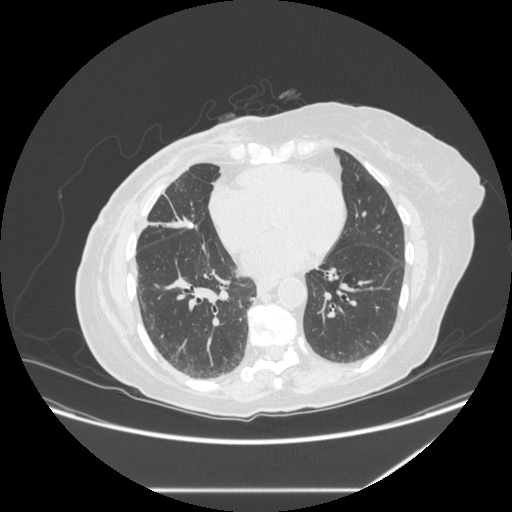
Axial chest CT slice 132 of 281 (counted from the lowest slice); 1.25 mm thick, image width 418 mm. Pulmonary nodule outlined by all four readers, two of them on this slice; box left=250, top=297, right=254, bottom=302 (the union of the readers' outlines on this slice); longest diameter on this slice 4.2 mm on average over the two outlines (3.7–4.8 mm). The readers' prevailing ratings and who disagreed, for the whole nodule: texture 5/5 (solid) from all four readers; margin 5/5 (circumscribed) from all four readers; sphericity 5/5 (round) by two of four readers; the rest gave 3/5 (ovoid) (one), 4/5 (one); calcification solid calcification by two of four readers, absent (one), central calcification (one); internal structure soft tissue from all four readers; subtlety split among the readers: 2/5 (one), 3/5 (one), 4/5 (one), 5/5 (one); most readers (three of four) put malignancy likelihood at 1/5, others 2/5 (one). Scale key (1–5): texture non-solid→solid, margin indistinct→circumscribed, sphericity linear→round, subtlety extremely subtle→obvious, malignancy likelihood highly unlikely→highly suspicious of cancer. Box edges are in pixels from the top-left corner of the image.
Tube voltage 120 kVp; convolution kernel STANDARD.